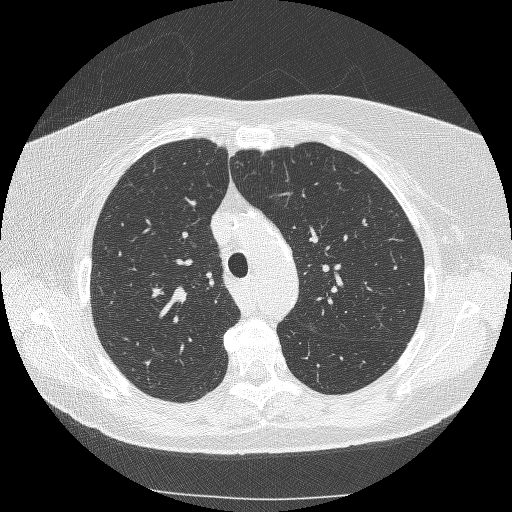
One axial slice (198 of 253, counting up from the lowest) of a chest CT acquired at 120 kVp with the BONE kernel; the image is 320 mm wide and the slice is 1.25 mm thick.
Pulmonary nodule at left=262, top=151, right=264, bottom=156 (box = that reader's outline on this slice), outlined by one of the four readers; longest diameter on this slice 3.4 mm. That reader's ratings, for the whole nodule: texture 5/5 (solid); margin 4/5; sphericity 2/5; calcification absent; internal structure soft tissue; subtlety 3/5; malignancy likelihood 3/5. Scale key (1–5): texture non-solid→solid, margin indistinct→circumscribed, sphericity linear→round, subtlety extremely subtle→obvious, malignancy likelihood highly unlikely→highly suspicious of cancer. Box edges are in pixels from the top-left corner of the image.